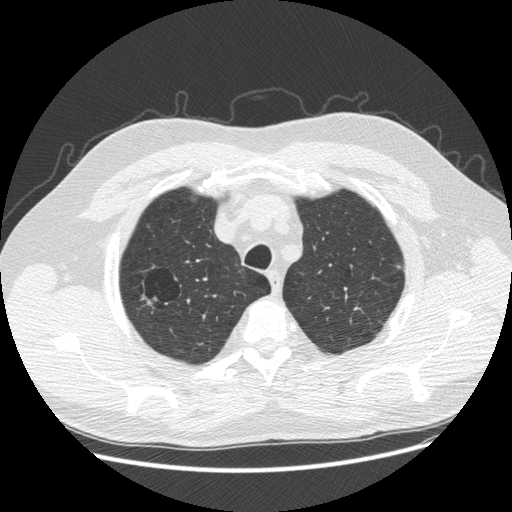
Axial slice 398 of 481 of a chest CT (slice 1 is the lowest), reconstructed with the STANDARD kernel at 120 kVp; 1.25 mm slice thickness and 380 mm image width.
Pulmonary nodule outlined by two of the four readers, one of them on this slice; box left=141, top=295, right=155, bottom=304 (the one reader's outline on this slice); longest diameter on this slice 11.3 mm. The readers' ratings, as ranges where they differ, for the whole nodule: texture 1/5 (non-solid), both readers agreeing; margin from 1/5 (indistinct) to 2/5 across the two readers; sphericity from 3/5 (ovoid) to 5/5 (round) across the two readers; calcification absent from both readers; internal structure soft tissue from both readers; subtlety from 1/5 to 2/5 across the two readers; malignancy likelihood from 2/5 to 4/5 across the two readers. Scale key (1–5): texture non-solid→solid, margin indistinct→circumscribed, sphericity linear→round, subtlety extremely subtle→obvious, malignancy likelihood highly unlikely→highly suspicious of cancer. Box edges are in pixels from the top-left corner of the image.